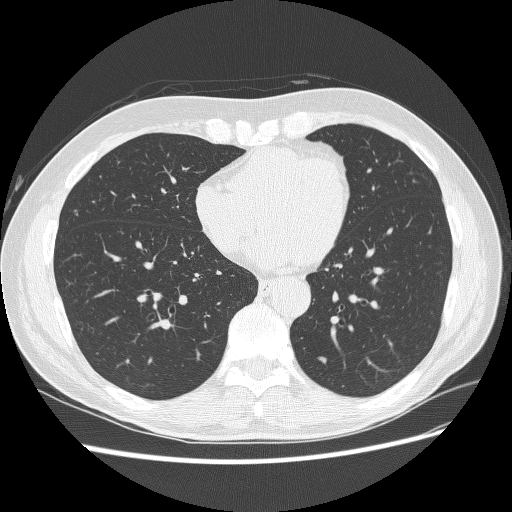
Axial slice 105 of 280 of a chest CT (slice 1 is the lowest), reconstructed with the BONE kernel at 120 kVp; 1.25 mm slice thickness and 360 mm image width.
Pulmonary nodule at left=318, top=356, right=327, bottom=364 (box = the union of the readers' outlines on this slice), outlined by all four readers; median longest diameter on this slice 7.3 mm (readers' outlines 7.0–7.5 mm). Median ratings and the readers' spread, for the whole nodule: median texture 5/5 (solid) (readers ranged 4/5 to 5/5 (solid)); margin 4/5 from all four readers; sphericity 2.5/5 at the median of four readers, spread 2/5 to 3/5 (ovoid); calcification absent from all four readers; internal structure soft tissue from all four readers; subtlety 3.5/5 at the median of four readers, spread 1–4; malignancy likelihood 2.5/5 at the median of four readers, spread 2–3. Scale key (1–5): texture non-solid→solid, margin indistinct→circumscribed, sphericity linear→round, subtlety extremely subtle→obvious, malignancy likelihood highly unlikely→highly suspicious of cancer. Box edges are in pixels from the top-left corner of the image.